Axial chest CT slice 349 of 481 (counted from the lowest slice); tube voltage 120 kVp, convolution kernel STANDARD; slices 1.25 mm thick, image width 380 mm.
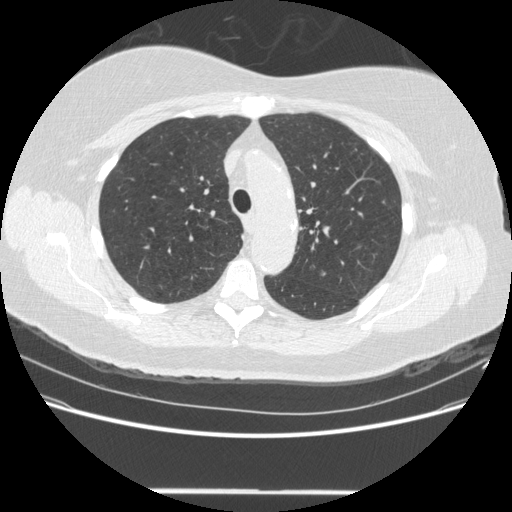
Pulmonary nodule outlined by three of the four readers; box left=319, top=270, right=327, bottom=277 (the union of the readers' outlines on this slice); median longest diameter on this slice 5.4 mm (readers' outlines 5.2–6.0 mm). Median ratings and the readers' spread, for the whole nodule: texture 4/5 at the median of three readers, spread 3/5 (part-solid) to 5/5 (solid); median margin 3/5 (readers ranged 2/5 to 4/5); median sphericity 4/5 (readers ranged 3/5 (ovoid) to 4/5); calcification absent from all three readers; internal structure soft tissue, all three readers agreeing; subtlety 3/5 at the median of three readers, spread 2–4; median malignancy likelihood 3/5 (readers ranged 2–3). Scale key (1–5): texture non-solid→solid, margin indistinct→circumscribed, sphericity linear→round, subtlety extremely subtle→obvious, malignancy likelihood highly unlikely→highly suspicious of cancer. Box edges are in pixels from the top-left corner of the image.